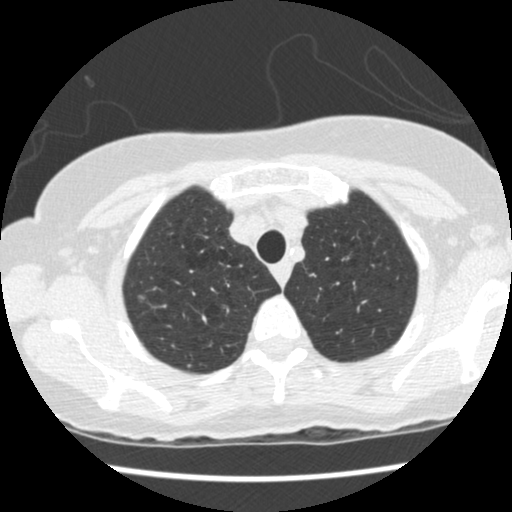
Axial slice 386 of 458 of a chest CT (slice 1 is the lowest), reconstructed with the STANDARD kernel at 120 kVp; 1.25 mm slice thickness and 300 mm image width.
Pulmonary nodule, outlined by all four readers, two of them on this slice. Box on this slice left=137, top=295, right=144, bottom=300, the union of the readers' outlines on this slice; median longest diameter on this slice 3.8 mm (readers' outlines 3.4–4.2 mm). Median ratings and the readers' spread, for the whole nodule: texture 4.5/5 at the median of four readers, spread 4/5 to 5/5 (solid); median margin 3.5/5 (readers ranged 3/5 to 4/5); median sphericity 4/5 (readers ranged 4/5 to 5/5 (round)); calcification absent, all four readers agreeing; internal structure soft tissue from all four readers; subtlety 3.5/5 at the median of four readers, spread 3–5; malignancy likelihood 2.5/5 at the median of four readers, spread 2–4. Scale key (1–5): texture non-solid→solid, margin indistinct→circumscribed, sphericity linear→round, subtlety extremely subtle→obvious, malignancy likelihood highly unlikely→highly suspicious of cancer. Box edges are in pixels from the top-left corner of the image.